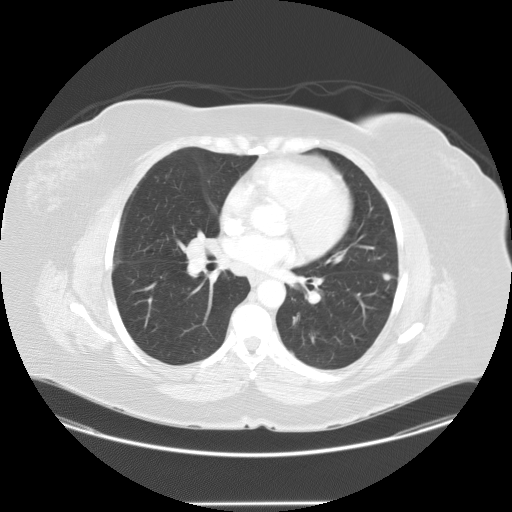
Axial chest CT slice 39 of 95 (counted from the lowest slice); 2.50 mm thick, image width 440 mm. Pulmonary nodule outlined by all four readers; box left=383, top=273, right=392, bottom=281 (the union of the readers' outlines on this slice); the four outlines give a longest diameter on this slice between 6.9 and 8.5 mm. The readers' ratings, as ranges where they differ, for the whole nodule: texture 5/5 (solid) from all four readers; margin from 4/5 to 5/5 (circumscribed) across the four readers; sphericity from 3/5 (ovoid) to 5/5 (round) across the four readers; calcification absent, all four readers agreeing; internal structure soft tissue from all four readers; subtlety rated between 2 and 4 out of 5 by the four readers; malignancy likelihood rated between 2 and 3 out of 5 by the four readers. Scale key (1–5): texture non-solid→solid, margin indistinct→circumscribed, sphericity linear→round, subtlety extremely subtle→obvious, malignancy likelihood highly unlikely→highly suspicious of cancer. Box edges are in pixels from the top-left corner of the image.
Acquired at 120 kVp and reconstructed with the STANDARD kernel.